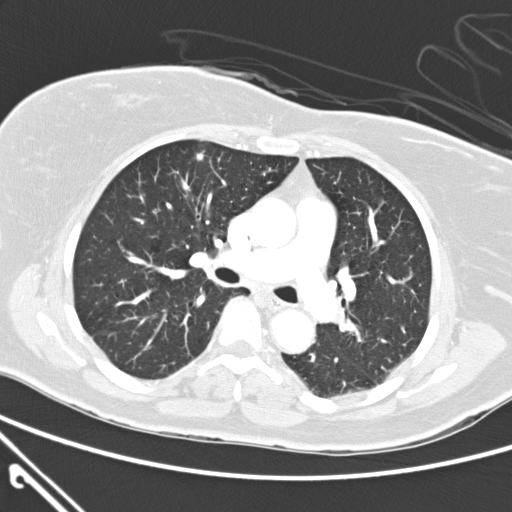
Axial chest CT slice 163 of 300 (counted from the lowest slice); tube voltage 120 kVp, convolution kernel D; slices 2.00 mm thick, image width 323 mm.
Pulmonary nodule at left=196, top=150, right=205, bottom=162 (box = the union of the readers' outlines on this slice), outlined by three of the four readers; longest diameter on this slice 7.5 mm on average over the three outlines (6.8–8.6 mm). Ratings, by the readers' most common answer with dissent counted, for the whole nodule: texture 5/5 (solid) by two of three readers; the rest gave 4/5 (one); most readers (two of three) put margin at 4/5, others 3/5 (one); sphericity 4/5 from all three readers; calcification absent, all three readers agreeing; internal structure soft tissue, all three readers agreeing; subtlety 3/5 by two of three readers; the rest gave 5/5 (one); malignancy likelihood split among the readers: 2/5 (one), 3/5 (one), 4/5 (one). Scale key (1–5): texture non-solid→solid, margin indistinct→circumscribed, sphericity linear→round, subtlety extremely subtle→obvious, malignancy likelihood highly unlikely→highly suspicious of cancer. Box edges are in pixels from the top-left corner of the image.